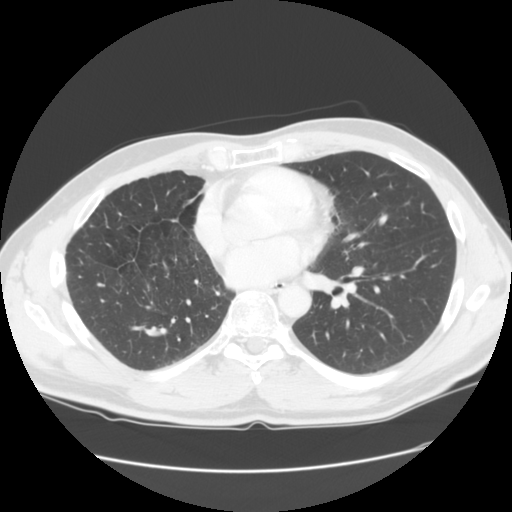
Axial chest CT slice 73 of 133 (counted from the lowest slice); tube voltage 120 kVp, convolution kernel STANDARD; slices 2.50 mm thick, image width 360 mm.
None of the four readers outlined a nodule of 3 mm or more on this slice.